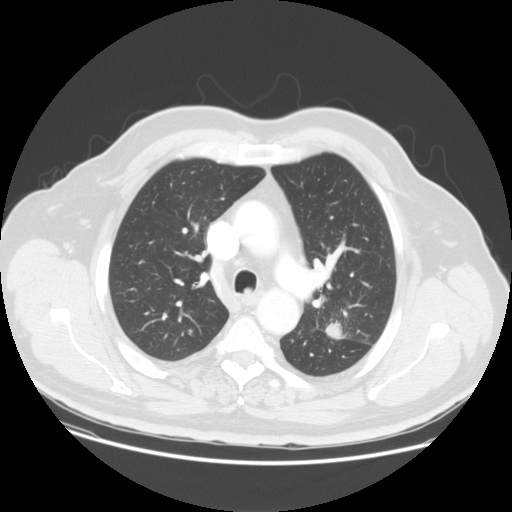
This is axial slice 108 of 149 (slice 1 is the lowest) of a chest CT; the image is 400 mm wide and the slice is 2.50 mm thick. Pulmonary nodule outlined by three of the four readers; box left=325, top=321, right=344, bottom=339 (the union of the readers' outlines on this slice); longest diameter on this slice 15.0 mm on average over the three outlines (14.5–15.8 mm). Ratings, by the readers' most common answer with dissent counted, for the whole nodule: texture 5/5 (solid) from all three readers; most readers (two of three) put margin at 4/5, others 5/5 (circumscribed) (one); most readers (two of three) put sphericity at 4/5, others 5/5 (round) (one); calcification absent, all three readers agreeing; internal structure soft tissue, all three readers agreeing; subtlety 5/5 from all three readers; malignancy likelihood 5/5 by two of three readers; the rest gave 4/5 (one). Scale key (1–5): texture non-solid→solid, margin indistinct→circumscribed, sphericity linear→round, subtlety extremely subtle→obvious, malignancy likelihood highly unlikely→highly suspicious of cancer. Box edges are in pixels from the top-left corner of the image.
Acquired at 120 kVp and reconstructed with the STANDARD kernel.